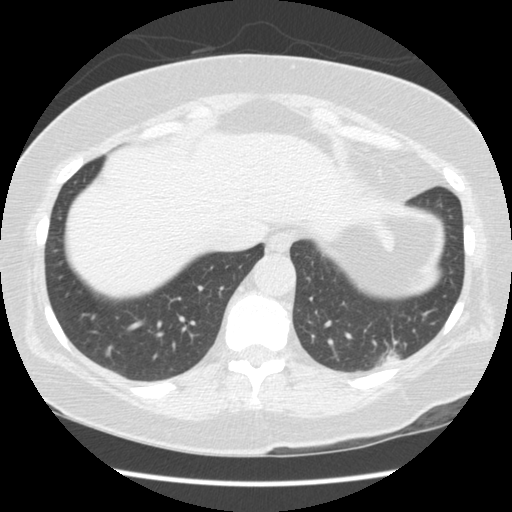
Chest CT, axial plane, 120 kVp, kernel STANDARD. Slice 37/154 from the bottom of the scan; thickness 2.50 mm; image width 330 mm.
Pulmonary nodule, outlined by one of the four readers. Box on this slice left=377, top=351, right=400, bottom=365, that reader's outline on this slice; longest diameter on this slice 15.7 mm. Ratings by that reader, for the whole nodule: texture 3/5 (part-solid); margin 3/5; sphericity 4/5; calcification absent; internal structure soft tissue; subtlety 4/5; malignancy likelihood 1/5. Scale key (1–5): texture non-solid→solid, margin indistinct→circumscribed, sphericity linear→round, subtlety extremely subtle→obvious, malignancy likelihood highly unlikely→highly suspicious of cancer. Box edges are in pixels from the top-left corner of the image.